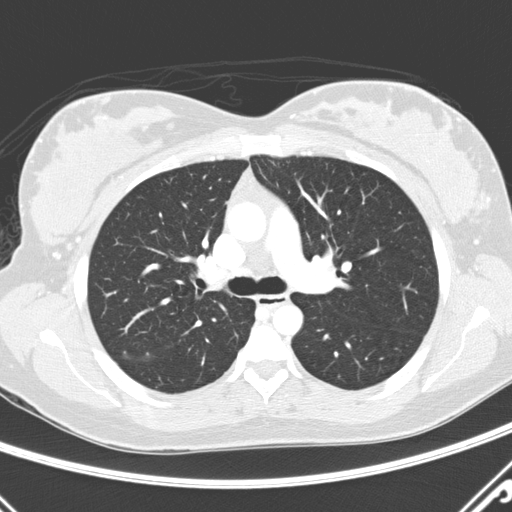
Axial chest CT slice 191 of 290 (counted from the lowest slice); tube voltage 120 kVp, convolution kernel D; slices 2.00 mm thick, image width 332 mm.
Pulmonary nodule outlined by one of the four readers; box left=123, top=350, right=127, bottom=355 (that reader's outline on this slice); longest diameter on this slice 3.5 mm. Ratings by that reader, for the whole nodule: texture 4/5; margin 1/5 (indistinct); sphericity 3/5 (ovoid); calcification absent; internal structure soft tissue; subtlety 5/5; malignancy likelihood 3/5. Scale key (1–5): texture non-solid→solid, margin indistinct→circumscribed, sphericity linear→round, subtlety extremely subtle→obvious, malignancy likelihood highly unlikely→highly suspicious of cancer. Box edges are in pixels from the top-left corner of the image.